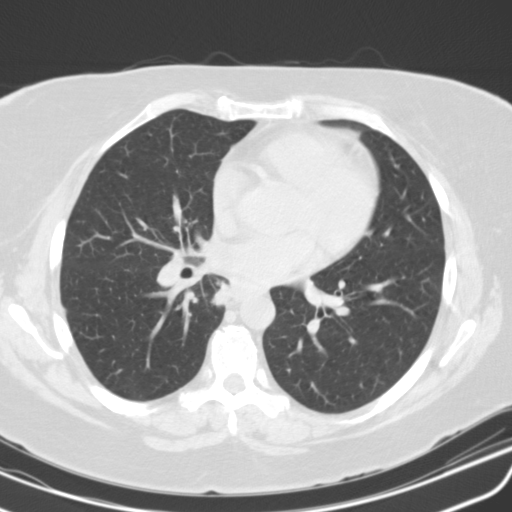
One axial slice (66 of 115, counting up from the lowest) of a chest CT acquired at 130 kVp with the B31s kernel; the image is 334 mm wide and the slice is 3.00 mm thick.
Pulmonary nodule at left=210, top=280, right=230, bottom=306 (box = the union of the readers' outlines on this slice), outlined by three of the four readers; longest diameter on this slice 16.4 mm on average over the three outlines (14.6–17.5 mm). Ratings, by the readers' most common answer with dissent counted, for the whole nodule: most readers (two of three) put texture at 5/5 (solid), others 4/5 (one); margin split among the readers: 2/5 (one), 3/5 (one), 4/5 (one); sphericity split among the readers: 2/5 (one), 3/5 (ovoid) (one), 5/5 (round) (one); calcification absent from all three readers; internal structure soft tissue, all three readers agreeing; most readers (two of three) put subtlety at 5/5, others 4/5 (one); malignancy likelihood 4/5 from all three readers. Scale key (1–5): texture non-solid→solid, margin indistinct→circumscribed, sphericity linear→round, subtlety extremely subtle→obvious, malignancy likelihood highly unlikely→highly suspicious of cancer. Box edges are in pixels from the top-left corner of the image.